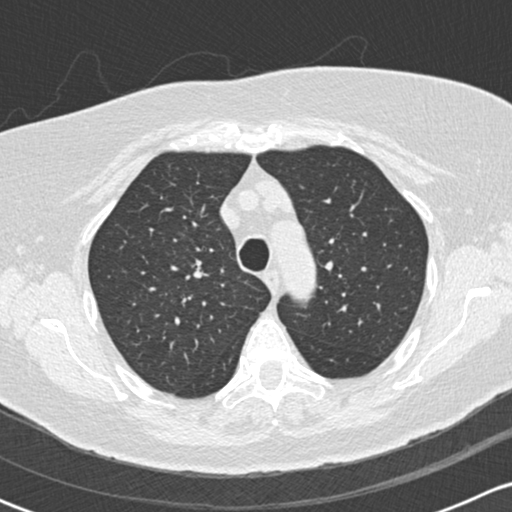
Axial slice 131 of 172 of a chest CT (slice 1 is the lowest), reconstructed with the B30f kernel at 120 kVp; 2.00 mm slice thickness and 310 mm image width.
Pulmonary nodule outlined by one of the four readers; box left=179, top=234, right=185, bottom=236 (that reader's outline on this slice); longest diameter on this slice 3.8 mm. That reader's ratings, for the whole nodule: texture 1/5 (non-solid); margin 1/5 (indistinct); sphericity 2/5; calcification absent; internal structure soft tissue; subtlety 1/5; malignancy likelihood 4/5. Scale key (1–5): texture non-solid→solid, margin indistinct→circumscribed, sphericity linear→round, subtlety extremely subtle→obvious, malignancy likelihood highly unlikely→highly suspicious of cancer. Box edges are in pixels from the top-left corner of the image.